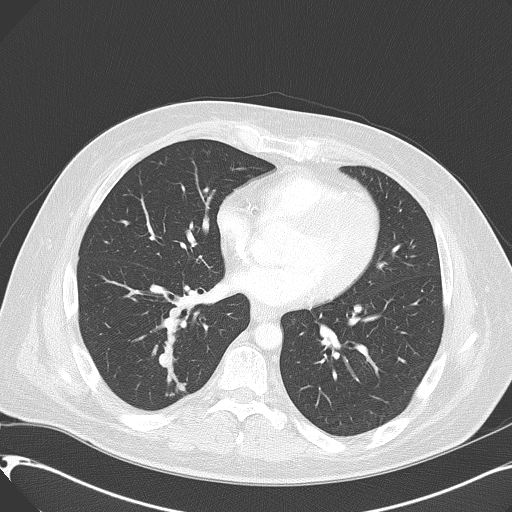
Chest CT, axial plane, 120 kVp, kernel B70f. Slice 243/416 from the bottom of the scan; thickness 2.00 mm; image width 370 mm.
Pulmonary nodule, outlined by two of the four readers. Box on this slice left=159, top=353, right=171, bottom=368, the union of the readers' outlines on this slice; the two outlines give a longest diameter on this slice of 10.3 mm. The readers' ratings, as ranges where they differ, for the whole nodule: texture 5/5 (solid), both readers agreeing; margin from 4/5 to 5/5 (circumscribed) across the two readers; sphericity 4/5 from both readers; calcification absent, both readers agreeing; internal structure soft tissue from both readers; subtlety 4–5/5 (the readers disagree); malignancy likelihood 4–5/5 (the readers disagree). Scale key (1–5): texture non-solid→solid, margin indistinct→circumscribed, sphericity linear→round, subtlety extremely subtle→obvious, malignancy likelihood highly unlikely→highly suspicious of cancer. Box edges are in pixels from the top-left corner of the image.